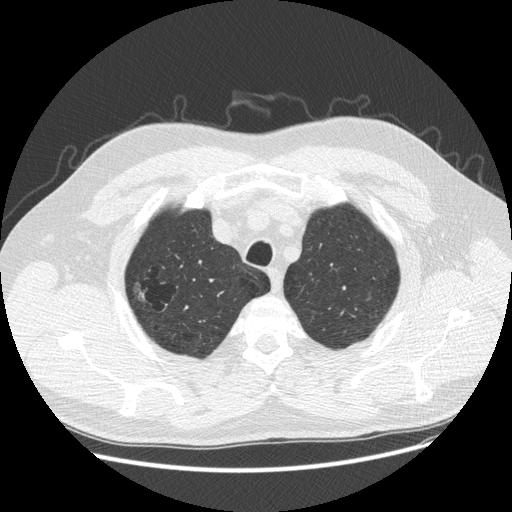
Axial slice 407 of 481 of a chest CT (slice 1 is the lowest), reconstructed with the STANDARD kernel at 120 kVp; 1.25 mm slice thickness and 380 mm image width.
Pulmonary nodule at left=131, top=281, right=148, bottom=304 (box = the union of the readers' outlines on this slice), outlined by two of the four readers; the two outlines give a longest diameter on this slice between 14.4 and 18.0 mm. The readers' ratings, as ranges where they differ, for the whole nodule: texture 1/5 (non-solid), both readers agreeing; margin from 1/5 (indistinct) to 2/5 across the two readers; sphericity from 3/5 (ovoid) to 5/5 (round) across the two readers; calcification absent from both readers; internal structure soft tissue, both readers agreeing; subtlety from 1/5 to 2/5 across the two readers; malignancy likelihood rated between 2 and 4 out of 5 by the two readers. Scale key (1–5): texture non-solid→solid, margin indistinct→circumscribed, sphericity linear→round, subtlety extremely subtle→obvious, malignancy likelihood highly unlikely→highly suspicious of cancer. Box edges are in pixels from the top-left corner of the image.